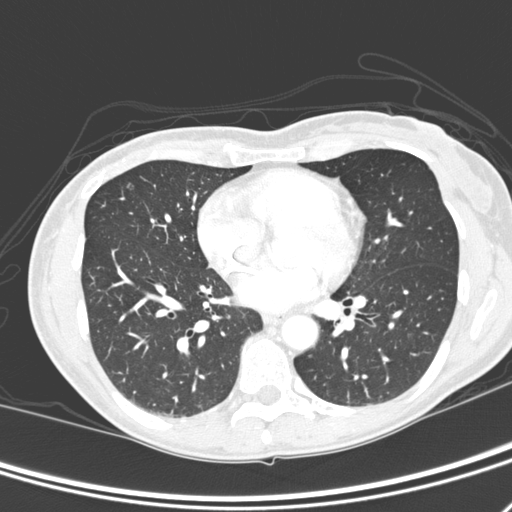
Chest CT, axial plane, 120 kVp, kernel D. Slice 142/290 from the bottom of the scan; thickness 1.00 mm; image width 313 mm.
Pulmonary nodule at left=127, top=183, right=133, bottom=190 (box = the union of the readers' outlines on this slice), outlined by two of the four readers; the two outlines give a longest diameter on this slice between 4.4 and 4.9 mm. The readers' ratings, as ranges where they differ, for the whole nodule: texture 5/5 (solid), both readers agreeing; margin from 3/5 to 5/5 (circumscribed) across the two readers; sphericity from 4/5 to 5/5 (round) across the two readers; calcification absent from both readers; internal structure split among the readers: air (one), soft tissue (one); subtlety 2–4/5 (the readers disagree); malignancy likelihood 3/5, both readers agreeing. Scale key (1–5): texture non-solid→solid, margin indistinct→circumscribed, sphericity linear→round, subtlety extremely subtle→obvious, malignancy likelihood highly unlikely→highly suspicious of cancer. Box edges are in pixels from the top-left corner of the image.